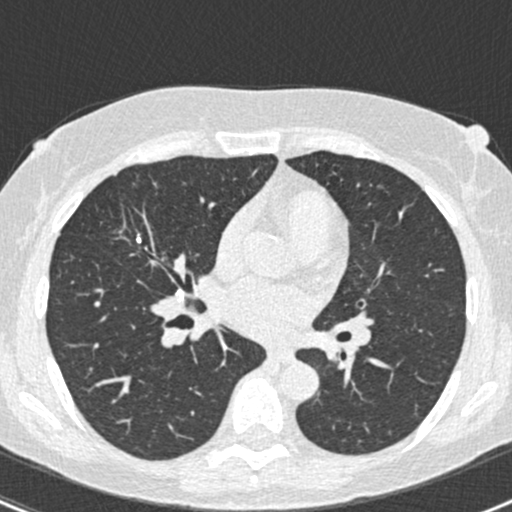
Axial slice 240 of 429 of a chest CT (slice 1 is the lowest), reconstructed with the B30f kernel at 120 kVp; 0.75 mm slice thickness and 300 mm image width.
Pulmonary nodule outlined three times (the source holds two more outlines, not used); box left=136, top=233, right=148, bottom=250 (the union of the readers' outlines on this slice); longest diameter on this slice 8.0 mm on average over the three outlines (6.1–11.3 mm). Ratings, by the readers' most common answer with dissent counted, for the whole nodule: texture 5/5 (solid), all three readers agreeing; margin 5/5 (circumscribed) from all three readers; sphericity split among the readers: 2/5 (one), 3/5 (ovoid) (one), 5/5 (round) (one); calcification solid calcification, all three readers agreeing; internal structure soft tissue from all three readers; most readers (two of three) put subtlety at 4/5, others 5/5 (one); malignancy likelihood 1/5 from all three readers. Scale key (1–5): texture non-solid→solid, margin indistinct→circumscribed, sphericity linear→round, subtlety extremely subtle→obvious, malignancy likelihood highly unlikely→highly suspicious of cancer. Box edges are in pixels from the top-left corner of the image.